One axial slice (43 of 101, counting up from the lowest) of a chest CT acquired at 120 kVp with the B45f kernel; the image is 300 mm wide and the slice is 3.00 mm thick.
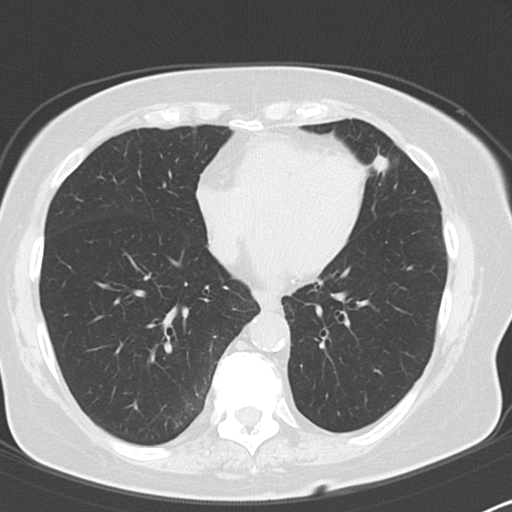
Pulmonary nodule outlined by all four readers; box left=368, top=150, right=389, bottom=175 (the union of the readers' outlines on this slice); longest diameter on this slice 11.9 mm on average over the four outlines (10.2–13.8 mm). The readers' prevailing ratings and who disagreed, for the whole nodule: texture 5/5 (solid), all four readers agreeing; margin 5/5 (circumscribed) by three of four readers; the rest gave 4/5 (one); most readers (three of four) put sphericity at 5/5 (round), others 3/5 (ovoid) (one); calcification split among the readers: absent (two), central calcification (two); internal structure soft tissue, all four readers agreeing; subtlety 5/5 from all four readers; malignancy likelihood split among the readers: 1/5 (two), 4/5 (two). Scale key (1–5): texture non-solid→solid, margin indistinct→circumscribed, sphericity linear→round, subtlety extremely subtle→obvious, malignancy likelihood highly unlikely→highly suspicious of cancer. Box edges are in pixels from the top-left corner of the image.